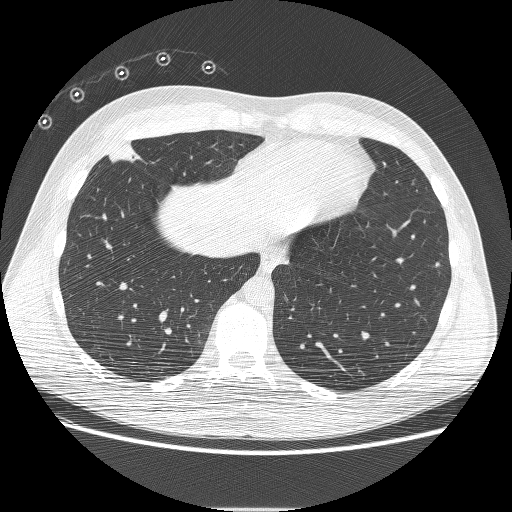
Slice 59/230 of a chest CT, counting up from the lowest; image width 375 mm, slice thickness 1.25 mm. Two pulmonary nodules on this slice, listed from the image's left to its right. (1) Pulmonary nodule at left=106, top=139, right=140, bottom=163 (box = the union of the readers' outlines on this slice), outlined by all four readers; the four outlines give a longest diameter on this slice between 20.6 and 22.8 mm. Ratings across the readers, for the whole nodule: texture 5/5 (solid) from all four readers; margin from 3/5 to 5/5 (circumscribed) across the four readers; sphericity from 3/5 (ovoid) to 4/5 across the four readers; calcification absent from all four readers; internal structure soft tissue, all four readers agreeing; subtlety 5/5 from all four readers; malignancy likelihood rated between 4 and 5 out of 5 by the four readers. (2) Pulmonary nodule at left=435, top=262, right=440, bottom=267 (box = that reader's outline on this slice), outlined by one of the four readers; longest diameter on this slice 4.1 mm. That reader's ratings, for the whole nodule: texture 5/5 (solid); margin 5/5 (circumscribed); sphericity 4/5; calcification absent; internal structure soft tissue; subtlety 2/5; malignancy likelihood 3/5. Scale key (1–5): texture non-solid→solid, margin indistinct→circumscribed, sphericity linear→round, subtlety extremely subtle→obvious, malignancy likelihood highly unlikely→highly suspicious of cancer. Box edges are in pixels from the top-left corner of the image.
Scan settings: 120 kVp, BONE reconstruction kernel.